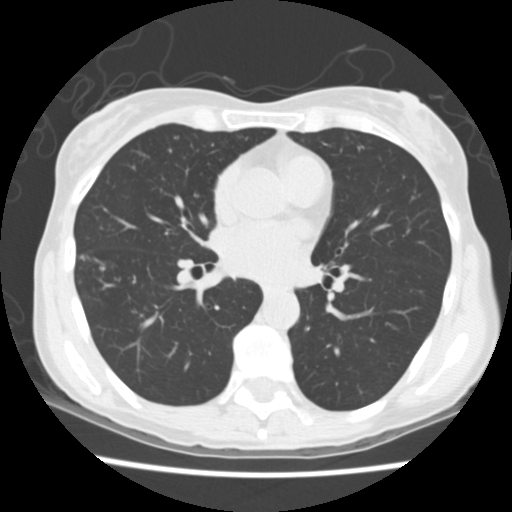
This is axial slice 81 of 163 (slice 1 is the lowest) of a chest CT; the image is 300 mm wide and the slice is 2.50 mm thick. Pulmonary nodule outlined by one of the four readers; box left=173, top=137, right=178, bottom=140 (that reader's outline on this slice); longest diameter on this slice 3.4 mm. Ratings by that reader, for the whole nodule: texture 5/5 (solid); margin 5/5 (circumscribed); sphericity 4/5; calcification absent; internal structure soft tissue; subtlety 4/5; malignancy likelihood 2/5. Scale key (1–5): texture non-solid→solid, margin indistinct→circumscribed, sphericity linear→round, subtlety extremely subtle→obvious, malignancy likelihood highly unlikely→highly suspicious of cancer. Box edges are in pixels from the top-left corner of the image.
Acquired at 120 kVp and reconstructed with the STANDARD kernel.